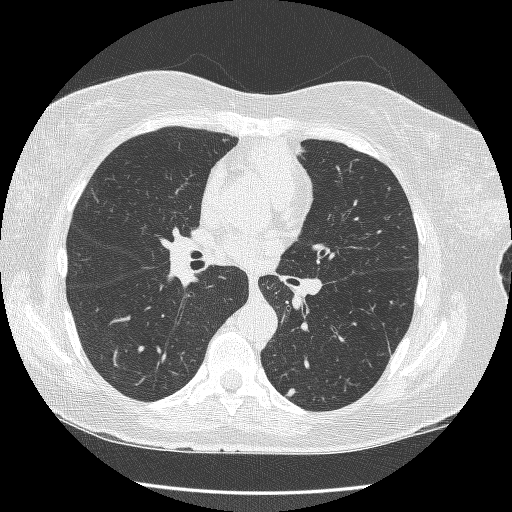
Axial slice 134 of 246 of a chest CT (slice 1 is the lowest), reconstructed with the BONE kernel at 120 kVp; 1.25 mm slice thickness and 316 mm image width.
Pulmonary nodule outlined by all four readers; box left=284, top=387, right=297, bottom=399 (the union of the readers' outlines on this slice); longest diameter on this slice 6.7–9.3 mm across the four outlines. Ratings across the readers, for the whole nodule: texture from 4/5 to 5/5 (solid) across the four readers; margin from 3/5 to 5/5 (circumscribed) across the four readers; sphericity from 2/5 to 4/5 across the four readers; calcification absent, all four readers agreeing; internal structure soft tissue, all four readers agreeing; subtlety rated between 3 and 5 out of 5 by the four readers; malignancy likelihood from 2/5 to 3/5 across the four readers. Scale key (1–5): texture non-solid→solid, margin indistinct→circumscribed, sphericity linear→round, subtlety extremely subtle→obvious, malignancy likelihood highly unlikely→highly suspicious of cancer. Box edges are in pixels from the top-left corner of the image.